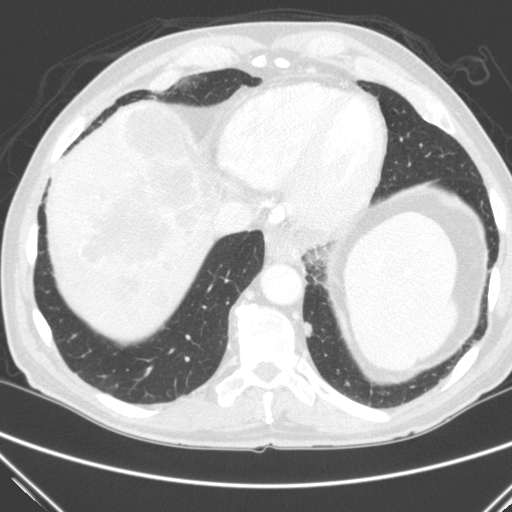
Axial slice 59 of 290 of a chest CT (slice 1 is the lowest), reconstructed with the C kernel at 120 kVp; 2.00 mm slice thickness and 349 mm image width.
Pulmonary nodule at left=304, top=321, right=313, bottom=338 (box = the union of the readers' outlines on this slice), outlined by all four readers; median longest diameter on this slice 11.2 mm (readers' outlines 10.1–11.9 mm). Median ratings and the readers' spread, for the whole nodule: texture 5/5 (solid) from all four readers; median margin 4/5 (readers ranged 4/5 to 5/5 (circumscribed)); sphericity 3/5 (ovoid) at the median of four readers, spread 2/5 to 4/5; calcification absent, all four readers agreeing; internal structure soft tissue, all four readers agreeing; median subtlety 4/5 (readers ranged 3–5); malignancy likelihood 3/5 at the median of four readers, spread 3–4. Scale key (1–5): texture non-solid→solid, margin indistinct→circumscribed, sphericity linear→round, subtlety extremely subtle→obvious, malignancy likelihood highly unlikely→highly suspicious of cancer. Box edges are in pixels from the top-left corner of the image.